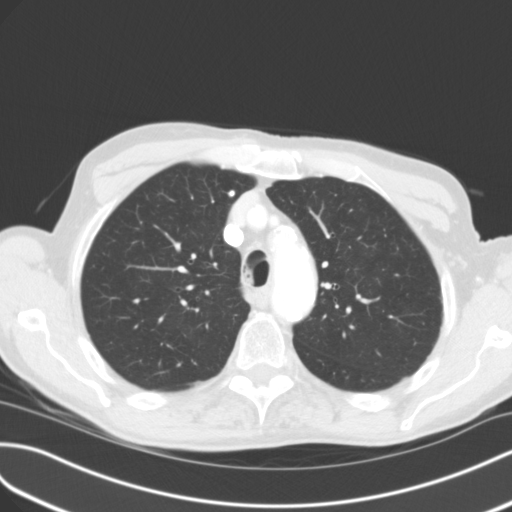
Slice 85/114 of a chest CT, counting up from the lowest; image width 353 mm, slice thickness 3.00 mm. Pulmonary nodule, outlined by two of the four readers. Box on this slice left=229, top=190, right=235, bottom=197, the union of the readers' outlines on this slice; longest diameter on this slice 4.7 mm on average over the two outlines (4.4–5.0 mm). The readers' prevailing ratings and who disagreed, for the whole nodule: texture 5/5 (solid) from both readers; margin 5/5 (circumscribed), both readers agreeing; sphericity split among the readers: 3/5 (ovoid) (one), 5/5 (round) (one); calcification solid calcification, both readers agreeing; internal structure soft tissue from both readers; subtlety 5/5 from both readers; malignancy likelihood 1/5 from both readers. Scale key (1–5): texture non-solid→solid, margin indistinct→circumscribed, sphericity linear→round, subtlety extremely subtle→obvious, malignancy likelihood highly unlikely→highly suspicious of cancer. Box edges are in pixels from the top-left corner of the image.
Tube voltage 120 kVp; convolution kernel B31f.